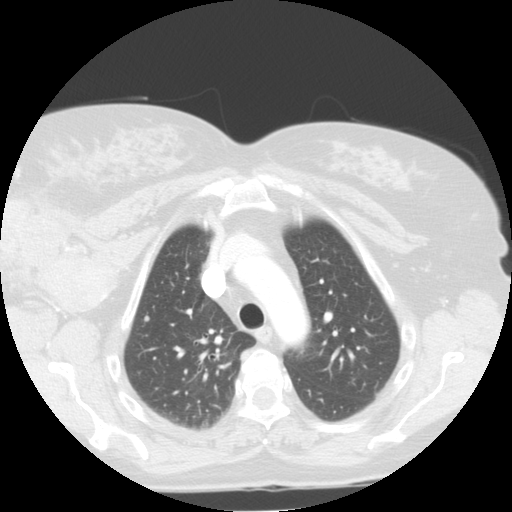
Axial chest CT slice 91 of 113 (counted from the lowest slice); tube voltage 120 kVp, convolution kernel STANDARD; slices 2.50 mm thick, image width 360 mm.
Pulmonary nodule at left=144, top=316, right=150, bottom=322 (box = the union of the readers' outlines on this slice), outlined by two of the four readers; median longest diameter on this slice 4.8 mm (readers' outlines 4.1–5.5 mm). Median ratings and the readers' spread, for the whole nodule: texture 5/5 (solid), both readers agreeing; median margin 4.5/5 (readers ranged 4/5 to 5/5 (circumscribed)); median sphericity 4.5/5 (readers ranged 4/5 to 5/5 (round)); calcification absent, both readers agreeing; internal structure soft tissue from both readers; subtlety 3.5/5 at the median of two readers, spread 2–5; median malignancy likelihood 2.5/5 (readers ranged 2–3). Scale key (1–5): texture non-solid→solid, margin indistinct→circumscribed, sphericity linear→round, subtlety extremely subtle→obvious, malignancy likelihood highly unlikely→highly suspicious of cancer. Box edges are in pixels from the top-left corner of the image.